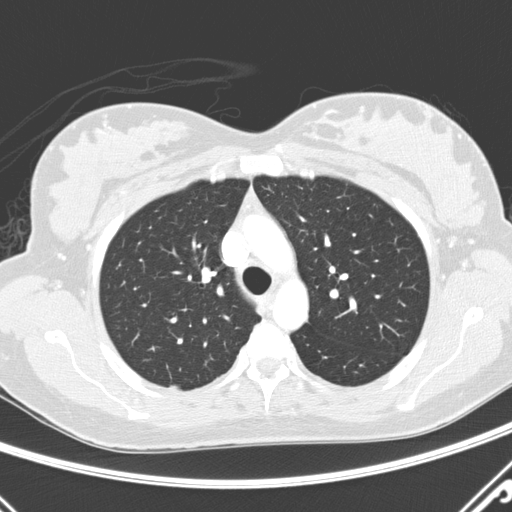
Axial slice 210 of 290 of a chest CT (slice 1 is the lowest), reconstructed with the D kernel at 120 kVp; 2.00 mm slice thickness and 332 mm image width.
Pulmonary nodule, outlined by one of the four readers. Box on this slice left=170, top=385, right=182, bottom=390, that reader's outline on this slice; longest diameter on this slice 8.2 mm. Ratings by that reader, for the whole nodule: texture 4/5; margin 4/5; sphericity 4/5; calcification absent; internal structure soft tissue; subtlety 5/5; malignancy likelihood 3/5. Scale key (1–5): texture non-solid→solid, margin indistinct→circumscribed, sphericity linear→round, subtlety extremely subtle→obvious, malignancy likelihood highly unlikely→highly suspicious of cancer. Box edges are in pixels from the top-left corner of the image.